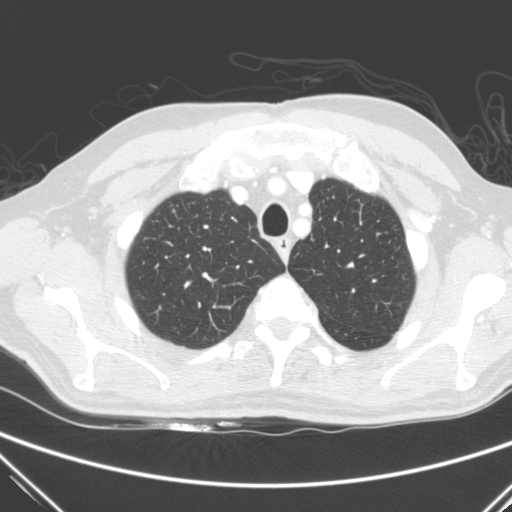
One axial slice (236 of 290, counting up from the lowest) of a chest CT acquired at 120 kVp with the C kernel; the image is 349 mm wide and the slice is 2.00 mm thick.
Pulmonary nodule, outlined by one of the four readers. Box on this slice left=172, top=209, right=176, bottom=213, that reader's outline on this slice; longest diameter on this slice 3.4 mm. That reader's ratings, for the whole nodule: texture 5/5 (solid); margin 5/5 (circumscribed); sphericity 5/5 (round); calcification absent; internal structure soft tissue; subtlety 5/5; malignancy likelihood 3/5. Scale key (1–5): texture non-solid→solid, margin indistinct→circumscribed, sphericity linear→round, subtlety extremely subtle→obvious, malignancy likelihood highly unlikely→highly suspicious of cancer. Box edges are in pixels from the top-left corner of the image.